Axial slice 119 of 137 of a chest CT (slice 1 is the lowest), reconstructed with the B31f kernel at 120 kVp; 5.00 mm slice thickness and 354 mm image width.
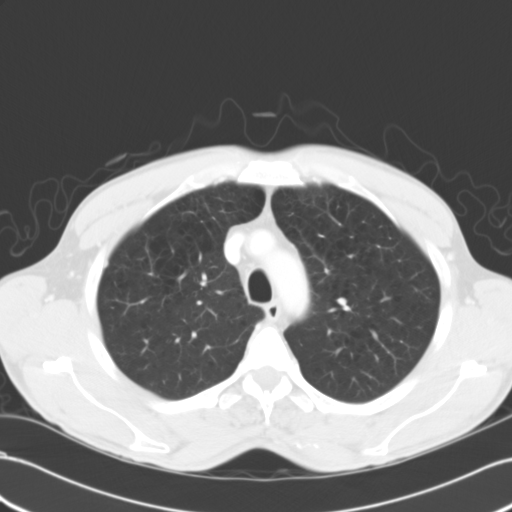
Pulmonary nodule outlined by one of the four readers; box left=105, top=261, right=108, bottom=267 (that reader's outline on this slice); longest diameter on this slice 4.6 mm. That reader's ratings, for the whole nodule: texture 5/5 (solid); margin 5/5 (circumscribed); sphericity 5/5 (round); calcification absent; internal structure soft tissue; subtlety 3/5; malignancy likelihood 2/5. Scale key (1–5): texture non-solid→solid, margin indistinct→circumscribed, sphericity linear→round, subtlety extremely subtle→obvious, malignancy likelihood highly unlikely→highly suspicious of cancer. Box edges are in pixels from the top-left corner of the image.